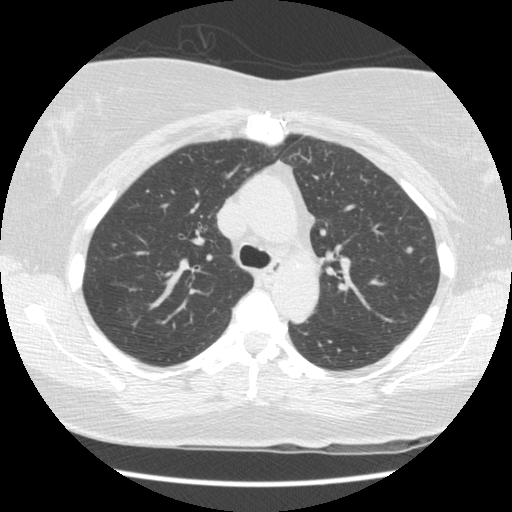
Axial chest CT slice 109 of 154 (counted from the lowest slice); tube voltage 120 kVp, convolution kernel STANDARD; slices 2.50 mm thick, image width 330 mm.
Pulmonary nodule outlined by all four readers; box left=405, top=247, right=413, bottom=254 (the union of the readers' outlines on this slice); longest diameter on this slice 4.9–5.5 mm across the four outlines. Ratings across the readers, for the whole nodule: texture from 2/5 to 5/5 (solid) across the four readers; margin from 2/5 to 5/5 (circumscribed) across the four readers; sphericity from 3/5 (ovoid) to 5/5 (round) across the four readers; calcification absent from all four readers; internal structure soft tissue, all four readers agreeing; subtlety 2–4/5 (the readers disagree); malignancy likelihood 1–4/5 (the readers disagree). Scale key (1–5): texture non-solid→solid, margin indistinct→circumscribed, sphericity linear→round, subtlety extremely subtle→obvious, malignancy likelihood highly unlikely→highly suspicious of cancer. Box edges are in pixels from the top-left corner of the image.